Axial slice 50 of 123 of a chest CT (slice 1 is the lowest), reconstructed with the BONE kernel at 140 kVp; 2.50 mm slice thickness and 360 mm image width.
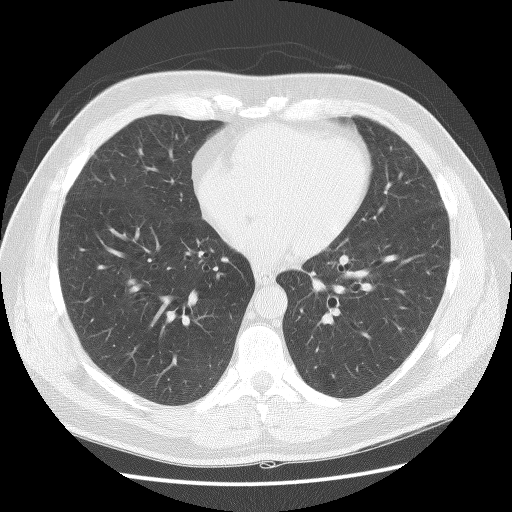
Pulmonary nodule, outlined by three of the four readers, two of them on this slice. Box on this slice left=93, top=155, right=96, bottom=157, the union of the readers' outlines on this slice; median longest diameter on this slice 1.8 mm (readers' outlines 1.0–2.5 mm). Median ratings and the readers' spread, for the whole nodule: texture 4/5 at the median of three readers, spread 4/5 to 5/5 (solid); margin 4/5 at the median of three readers, spread 4/5 to 5/5 (circumscribed); median sphericity 3/5 (ovoid) (readers ranged 3/5 (ovoid) to 4/5); calcification absent, all three readers agreeing; internal structure soft tissue from all three readers; subtlety 5/5 at the median of three readers, spread 4–5; median malignancy likelihood 3/5 (readers ranged 2–3). Scale key (1–5): texture non-solid→solid, margin indistinct→circumscribed, sphericity linear→round, subtlety extremely subtle→obvious, malignancy likelihood highly unlikely→highly suspicious of cancer. Box edges are in pixels from the top-left corner of the image.